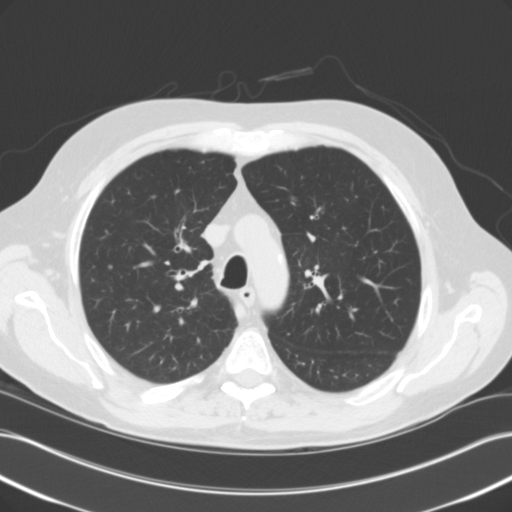
Axial slice 86 of 118 of a chest CT (slice 1 is the lowest), reconstructed with the B31f kernel at 120 kVp; 3.00 mm slice thickness and 362 mm image width.
Pulmonary nodule at left=108, top=265, right=113, bottom=270 (box = that reader's outline on this slice), outlined by one of the four readers; longest diameter on this slice 4.1 mm. Ratings by that reader, for the whole nodule: texture 5/5 (solid); margin 4/5; sphericity 5/5 (round); calcification absent; internal structure soft tissue; subtlety 5/5; malignancy likelihood 3/5. Scale key (1–5): texture non-solid→solid, margin indistinct→circumscribed, sphericity linear→round, subtlety extremely subtle→obvious, malignancy likelihood highly unlikely→highly suspicious of cancer. Box edges are in pixels from the top-left corner of the image.